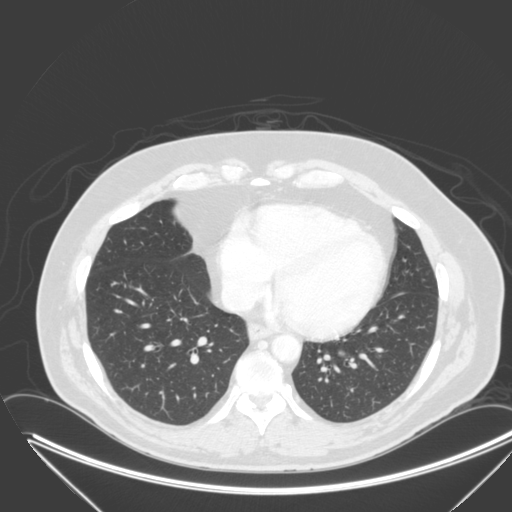
Axial chest CT slice 115 of 315 (counted from the lowest slice); 2.00 mm thick, image width 425 mm. Pulmonary nodule outlined by all four readers; box left=337, top=350, right=345, bottom=356 (the union of the readers' outlines on this slice); longest diameter on this slice 5.9 mm on average over the four outlines (4.8–7.4 mm). Ratings, by the readers' most common answer with dissent counted, for the whole nodule: most readers (three of four) put texture at 5/5 (solid), others 4/5 (one); margin 5/5 (circumscribed) by three of four readers; the rest gave 4/5 (one); sphericity 5/5 (round) by three of four readers; the rest gave 4/5 (one); calcification absent from all four readers; internal structure soft tissue, all four readers agreeing; subtlety 4/5 by two of four readers; the rest gave 3/5 (one), 5/5 (one); malignancy likelihood 3/5 by three of four readers; the rest gave 5/5 (one). Scale key (1–5): texture non-solid→solid, margin indistinct→circumscribed, sphericity linear→round, subtlety extremely subtle→obvious, malignancy likelihood highly unlikely→highly suspicious of cancer. Box edges are in pixels from the top-left corner of the image.
Scan settings: 120 kVp, B reconstruction kernel.